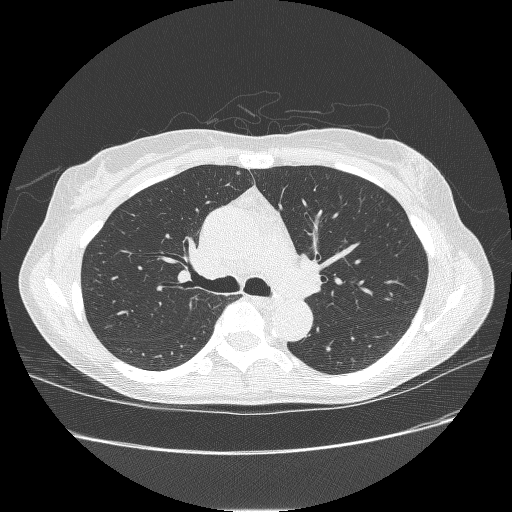
Axial slice 165 of 238 of a chest CT (slice 1 is the lowest), reconstructed with the BONE kernel at 120 kVp; 1.25 mm slice thickness and 360 mm image width.
No nodule of 3 mm or larger was outlined by any of the four readers on this slice.